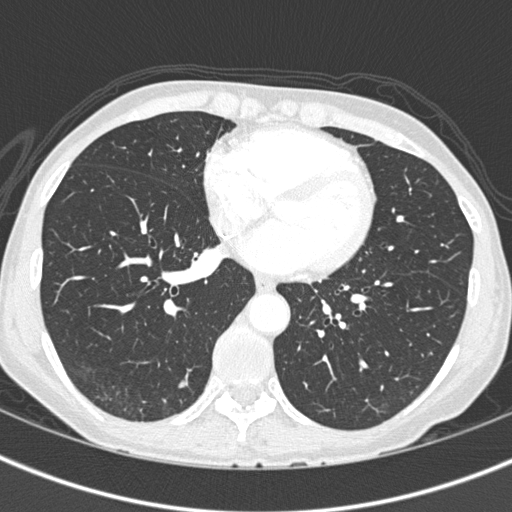
Axial chest CT slice 184 of 375 (counted from the lowest slice); tube voltage 120 kVp, convolution kernel B45f; slices 1.00 mm thick, image width 300 mm.
Pulmonary nodule at left=177, top=377, right=188, bottom=388 (box = the union of the readers' outlines on this slice), outlined by all four readers; median longest diameter on this slice 6.1 mm (readers' outlines 5.2–7.6 mm). Ratings, median across the readers with their spread, for the whole nodule: texture 5/5 (solid), all four readers agreeing; median margin 4.5/5 (readers ranged 4/5 to 5/5 (circumscribed)); median sphericity 3/5 (ovoid) (readers ranged 3/5 (ovoid) to 5/5 (round)); calcification absent, all four readers agreeing; internal structure soft tissue, all four readers agreeing; median subtlety 4.5/5 (readers ranged 3–5); malignancy likelihood 3/5 at the median of four readers, spread 3–4. Scale key (1–5): texture non-solid→solid, margin indistinct→circumscribed, sphericity linear→round, subtlety extremely subtle→obvious, malignancy likelihood highly unlikely→highly suspicious of cancer. Box edges are in pixels from the top-left corner of the image.